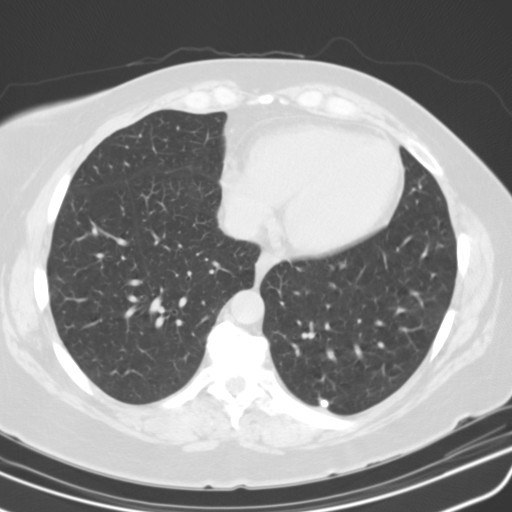
Axial chest CT slice 52 of 115 (counted from the lowest slice); tube voltage 130 kVp, convolution kernel B31s; slices 3.00 mm thick, image width 334 mm.
Pulmonary nodule outlined by all four readers; box left=318, top=397, right=329, bottom=408 (the union of the readers' outlines on this slice); longest diameter on this slice 6.2–8.5 mm across the four outlines. The readers' ratings, as ranges where they differ, for the whole nodule: texture 5/5 (solid) from all four readers; margin 5/5 (circumscribed), all four readers agreeing; sphericity from 4/5 to 5/5 (round) across the four readers; calcification solid calcification, all four readers agreeing; internal structure soft tissue, all four readers agreeing; subtlety from 3/5 to 5/5 across the four readers; malignancy likelihood 1/5 from all four readers. Scale key (1–5): texture non-solid→solid, margin indistinct→circumscribed, sphericity linear→round, subtlety extremely subtle→obvious, malignancy likelihood highly unlikely→highly suspicious of cancer. Box edges are in pixels from the top-left corner of the image.